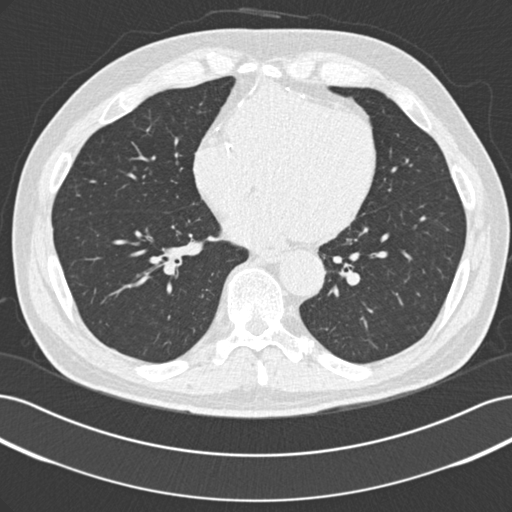
Axial slice 103 of 229 of a chest CT (slice 1 is the lowest), reconstructed with the B30f kernel at 120 kVp; 2.00 mm slice thickness and 360 mm image width.
No nodule of 3 mm or larger was outlined by any of the four readers on this slice.